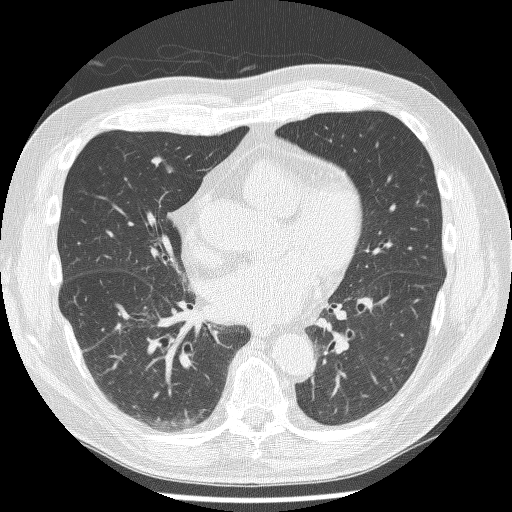
One axial slice (114 of 244, counting up from the lowest) of a chest CT acquired at 120 kVp with the BONE kernel; the image is 345 mm wide and the slice is 1.25 mm thick.
Pulmonary nodule, outlined by all four readers. Box on this slice left=151, top=157, right=162, bottom=166, the union of the readers' outlines on this slice; longest diameter on this slice 6.7 mm on average over the four outlines (6.2–7.0 mm). Ratings, by the readers' most common answer with dissent counted, for the whole nodule: texture split among the readers: 4/5 (two), 5/5 (solid) (two); margin 3/5 by two of four readers; the rest gave 4/5 (one), 5/5 (circumscribed) (one); sphericity 4/5 by two of four readers; the rest gave 2/5 (one), 3/5 (ovoid) (one); calcification absent, all four readers agreeing; internal structure soft tissue, all four readers agreeing; most readers (three of four) put subtlety at 4/5, others 5/5 (one); malignancy likelihood 3/5, all four readers agreeing. Scale key (1–5): texture non-solid→solid, margin indistinct→circumscribed, sphericity linear→round, subtlety extremely subtle→obvious, malignancy likelihood highly unlikely→highly suspicious of cancer. Box edges are in pixels from the top-left corner of the image.